One axial slice (67 of 246, counting up from the lowest) of a chest CT acquired at 120 kVp with the BONE kernel; the image is 290 mm wide and the slice is 1.25 mm thick.
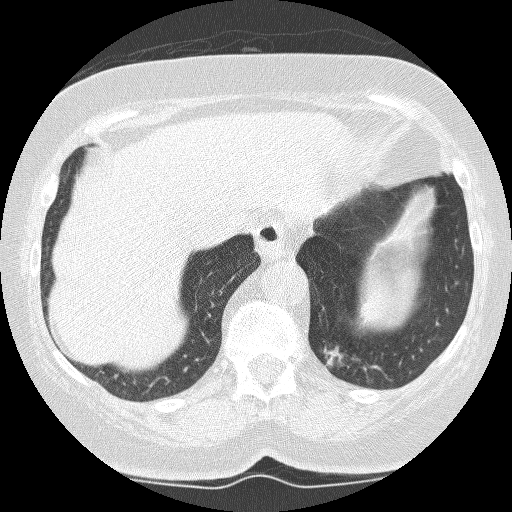
Pulmonary nodule outlined by all four readers, two of them on this slice; box left=360, top=303, right=374, bottom=322 (the union of the readers' outlines on this slice); median longest diameter on this slice 10.8 mm (readers' outlines 10.6–11.0 mm). Ratings, median across the readers with their spread, for the whole nodule: texture 5/5 (solid) from all four readers; margin 3/5 at the median of four readers, spread 2/5 to 4/5; sphericity 3.5/5 at the median of four readers, spread 2/5 to 4/5; calcification absent from all four readers; internal structure soft tissue, all four readers agreeing; subtlety 4.5/5 at the median of four readers, spread 4–5; malignancy likelihood 4.5/5 at the median of four readers, spread 3–5. Scale key (1–5): texture non-solid→solid, margin indistinct→circumscribed, sphericity linear→round, subtlety extremely subtle→obvious, malignancy likelihood highly unlikely→highly suspicious of cancer. Box edges are in pixels from the top-left corner of the image.